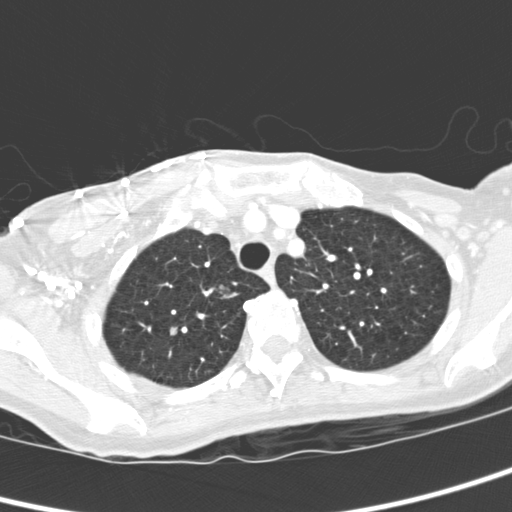
One axial slice (263 of 321, counting up from the lowest) of a chest CT acquired at 120 kVp with the D kernel; the image is 285 mm wide and the slice is 2.00 mm thick.
Two pulmonary nodules on this slice, listed from the image's left to its right. (1) Pulmonary nodule, outlined by all four readers. Box on this slice left=169, top=327, right=178, bottom=336, the union of the readers' outlines on this slice; longest diameter on this slice 1.8–6.0 mm across the four outlines. Ratings across the readers, for the whole nodule: texture 5/5 (solid), all four readers agreeing; margin from 4/5 to 5/5 (circumscribed) across the four readers; sphericity from 3/5 (ovoid) to 4/5 across the four readers; calcification absent from all four readers; internal structure soft tissue from all four readers; subtlety from 4/5 to 5/5 across the four readers; malignancy likelihood rated between 3 and 5 out of 5 by the four readers. (2) Pulmonary nodule outlined by all four readers; box left=215, top=284, right=231, bottom=295 (the union of the readers' outlines on this slice); longest diameter on this slice 5.5–9.1 mm across the four outlines. The readers' ratings, as ranges where they differ, for the whole nodule: texture 5/5 (solid), all four readers agreeing; margin from 4/5 to 5/5 (circumscribed) across the four readers; sphericity from 4/5 to 5/5 (round) across the four readers; calcification absent, all four readers agreeing; internal structure soft tissue, all four readers agreeing; subtlety 5/5 from all four readers; malignancy likelihood from 3/5 to 5/5 across the four readers. Scale key (1–5): texture non-solid→solid, margin indistinct→circumscribed, sphericity linear→round, subtlety extremely subtle→obvious, malignancy likelihood highly unlikely→highly suspicious of cancer. Box edges are in pixels from the top-left corner of the image.